Axial chest CT slice 336 of 557 (counted from the lowest slice); tube voltage 120 kVp, convolution kernel STANDARD; slices 1.25 mm thick, image width 360 mm.
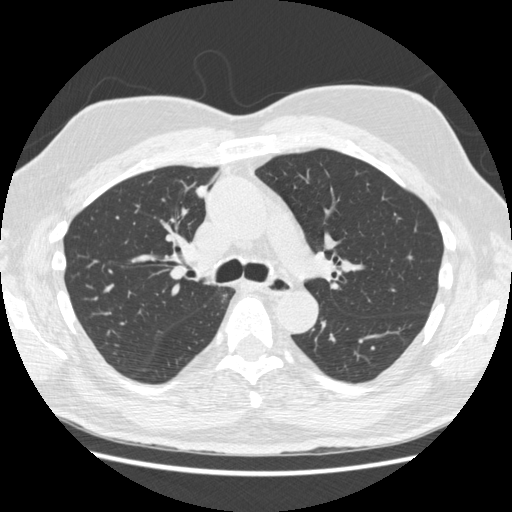
Pulmonary nodule at left=195, top=185, right=208, bottom=199 (box = the union of the readers' outlines on this slice), outlined by all four readers; longest diameter on this slice 8.8–10.1 mm across the four outlines. Ratings across the readers, for the whole nodule: texture 5/5 (solid), all four readers agreeing; margin from 4/5 to 5/5 (circumscribed) across the four readers; sphericity 3/5 (ovoid) from all four readers; calcification absent from all four readers; internal structure soft tissue, all four readers agreeing; subtlety 3–5/5 (the readers disagree); malignancy likelihood from 1/5 to 4/5 across the four readers. Scale key (1–5): texture non-solid→solid, margin indistinct→circumscribed, sphericity linear→round, subtlety extremely subtle→obvious, malignancy likelihood highly unlikely→highly suspicious of cancer. Box edges are in pixels from the top-left corner of the image.